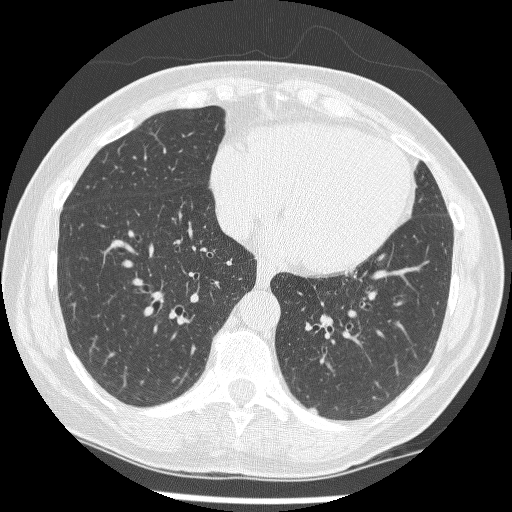
This is axial slice 94 of 241 (slice 1 is the lowest) of a chest CT; the image is 302 mm wide and the slice is 1.25 mm thick. Pulmonary nodule outlined by one of the four readers; box left=308, top=407, right=320, bottom=415 (that reader's outline on this slice); longest diameter on this slice 7.9 mm. That reader's ratings, for the whole nodule: texture 2/5; margin 1/5 (indistinct); sphericity 3/5 (ovoid); calcification absent; internal structure soft tissue; subtlety 3/5; malignancy likelihood 3/5. Scale key (1–5): texture non-solid→solid, margin indistinct→circumscribed, sphericity linear→round, subtlety extremely subtle→obvious, malignancy likelihood highly unlikely→highly suspicious of cancer. Box edges are in pixels from the top-left corner of the image.
Scan settings: 120 kVp, BONE reconstruction kernel.